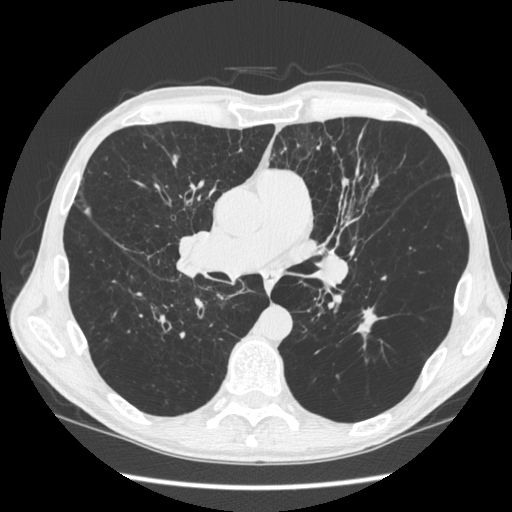
Chest CT, axial plane, 120 kVp, kernel STANDARD. Slice 326/583 from the bottom of the scan; thickness 1.25 mm; image width 360 mm.
Pulmonary nodule outlined by two of the four readers; box left=356, top=307, right=386, bottom=349 (the union of the readers' outlines on this slice); median longest diameter on this slice 26.2 mm (readers' outlines 22.0–30.4 mm). Median ratings and the readers' spread, for the whole nodule: texture 5/5 (solid), both readers agreeing; median margin 2.5/5 (readers ranged 1/5 (indistinct) to 4/5); median sphericity 1.5/5 (readers ranged 1/5 (linear) to 2/5); calcification absent from both readers; internal structure soft tissue, both readers agreeing; subtlety 5/5 from both readers; median malignancy likelihood 2.5/5 (readers ranged 2–3). Scale key (1–5): texture non-solid→solid, margin indistinct→circumscribed, sphericity linear→round, subtlety extremely subtle→obvious, malignancy likelihood highly unlikely→highly suspicious of cancer. Box edges are in pixels from the top-left corner of the image.